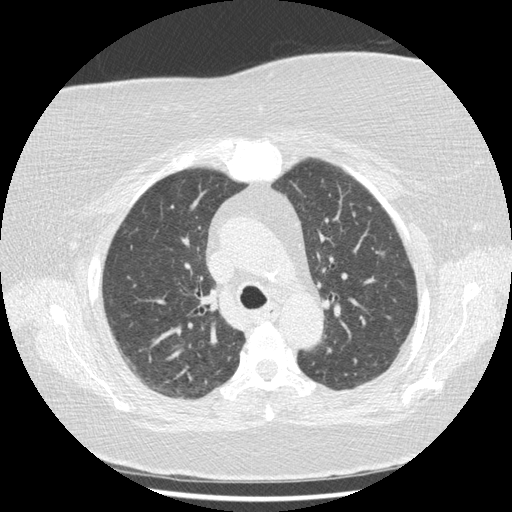
Axial chest CT slice 312 of 417 (counted from the lowest slice); tube voltage 120 kVp, convolution kernel STANDARD; slices 1.25 mm thick, image width 360 mm.
Pulmonary nodule, outlined by one of the four readers. Box on this slice left=368, top=207, right=371, bottom=211, that reader's outline on this slice; longest diameter on this slice 3.5 mm. Ratings by that reader, for the whole nodule: texture 5/5 (solid); margin 5/5 (circumscribed); sphericity 5/5 (round); calcification absent; internal structure soft tissue; subtlety 5/5; malignancy likelihood 3/5. Scale key (1–5): texture non-solid→solid, margin indistinct→circumscribed, sphericity linear→round, subtlety extremely subtle→obvious, malignancy likelihood highly unlikely→highly suspicious of cancer. Box edges are in pixels from the top-left corner of the image.